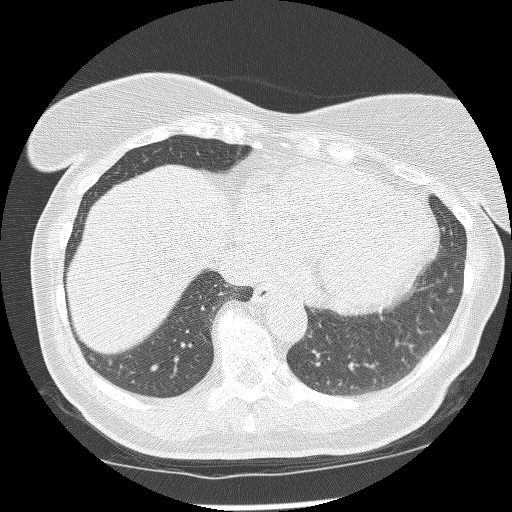
This is axial slice 96 of 255 (slice 1 is the lowest) of a chest CT; the image is 335 mm wide and the slice is 1.25 mm thick. Pulmonary nodule, outlined by one of the four readers. Box on this slice left=447, top=288, right=454, bottom=294, that reader's outline on this slice; longest diameter on this slice 4.8 mm. That reader's ratings, for the whole nodule: texture 5/5 (solid); margin 5/5 (circumscribed); sphericity 4/5; calcification absent; internal structure soft tissue; subtlety 4/5; malignancy likelihood 2/5. Scale key (1–5): texture non-solid→solid, margin indistinct→circumscribed, sphericity linear→round, subtlety extremely subtle→obvious, malignancy likelihood highly unlikely→highly suspicious of cancer. Box edges are in pixels from the top-left corner of the image.
Tube voltage 120 kVp; convolution kernel BONE.